Axial slice 106 of 266 of a chest CT (slice 1 is the lowest), reconstructed with the D kernel at 120 kVp; 1.00 mm slice thickness and 342 mm image width.
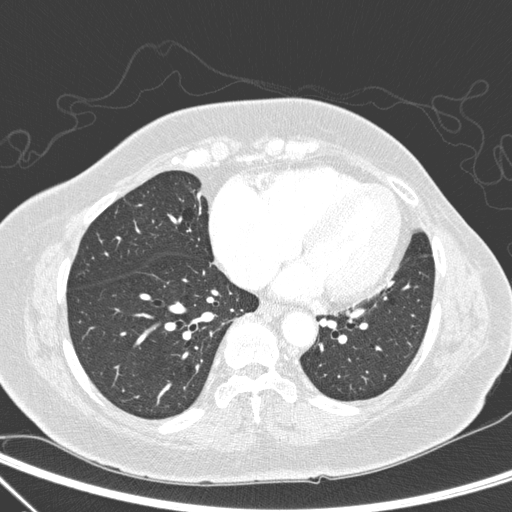
This slice carries no reader outline of a nodule 3 mm or larger.